Chest CT, axial plane, 120 kVp, kernel STANDARD. Slice 429/497 from the bottom of the scan; thickness 1.25 mm; image width 360 mm.
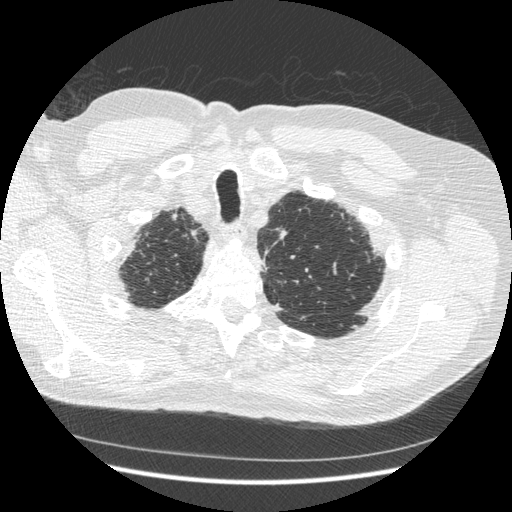
Pulmonary nodule outlined by one of the four readers; box left=280, top=230, right=287, bottom=240 (that reader's outline on this slice); longest diameter on this slice 8.0 mm. Ratings by that reader, for the whole nodule: texture 5/5 (solid); margin 5/5 (circumscribed); sphericity 2/5; calcification absent; internal structure soft tissue; subtlety 3/5; malignancy likelihood 2/5. Scale key (1–5): texture non-solid→solid, margin indistinct→circumscribed, sphericity linear→round, subtlety extremely subtle→obvious, malignancy likelihood highly unlikely→highly suspicious of cancer. Box edges are in pixels from the top-left corner of the image.